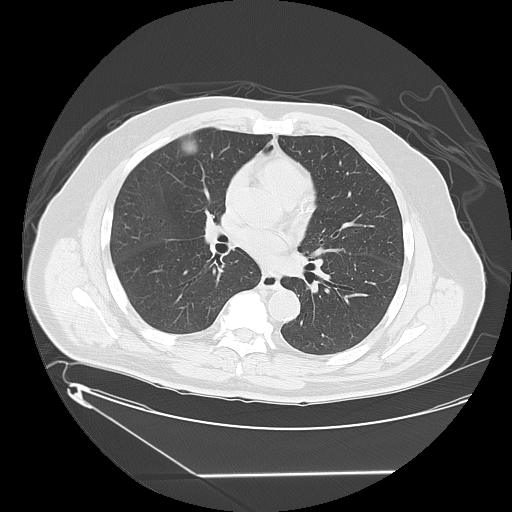
Chest CT, axial plane, 120 kVp, kernel LUNG. Slice 52/117 from the bottom of the scan; thickness 2.50 mm; image width 460 mm.
Pulmonary nodule outlined by three of the four readers; box left=181, top=134, right=200, bottom=154 (the union of the readers' outlines on this slice); longest diameter on this slice 9.7–20.2 mm across the three outlines. Ratings across the readers, for the whole nodule: texture 5/5 (solid) from all three readers; margin 5/5 (circumscribed), all three readers agreeing; sphericity from 3/5 (ovoid) to 5/5 (round) across the three readers; calcification absent from all three readers; internal structure soft tissue, all three readers agreeing; subtlety from 3/5 to 5/5 across the three readers; malignancy likelihood from 2/5 to 5/5 across the three readers. Scale key (1–5): texture non-solid→solid, margin indistinct→circumscribed, sphericity linear→round, subtlety extremely subtle→obvious, malignancy likelihood highly unlikely→highly suspicious of cancer. Box edges are in pixels from the top-left corner of the image.